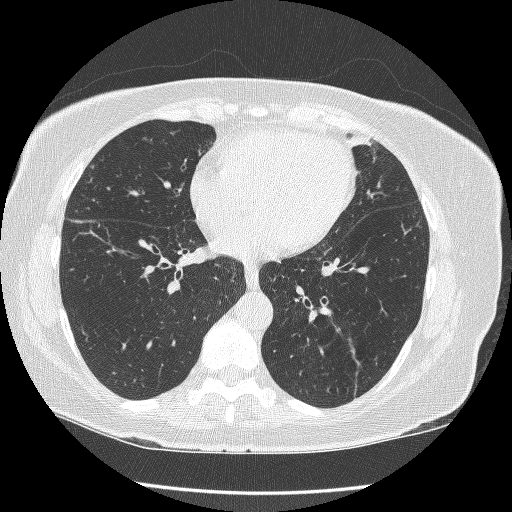
Axial slice 108 of 246 of a chest CT (slice 1 is the lowest), reconstructed with the BONE kernel at 120 kVp; 1.25 mm slice thickness and 316 mm image width.
Pulmonary nodule outlined by two of the four readers; box left=90, top=165, right=94, bottom=169 (the union of the readers' outlines on this slice); longest diameter on this slice 3.1 mm on average over the two outlines (3.1 mm). Ratings, by the readers' most common answer with dissent counted, for the whole nodule: texture split among the readers: 4/5 (one), 5/5 (solid) (one); margin split among the readers: 3/5 (one), 5/5 (circumscribed) (one); sphericity 3/5 (ovoid) from both readers; calcification absent, both readers agreeing; internal structure soft tissue from both readers; subtlety split among the readers: 1/5 (one), 4/5 (one); malignancy likelihood 3/5, both readers agreeing. Scale key (1–5): texture non-solid→solid, margin indistinct→circumscribed, sphericity linear→round, subtlety extremely subtle→obvious, malignancy likelihood highly unlikely→highly suspicious of cancer. Box edges are in pixels from the top-left corner of the image.